Axial chest CT slice 241 of 474 (counted from the lowest slice); tube voltage 120 kVp, convolution kernel STANDARD; slices 1.25 mm thick, image width 330 mm.
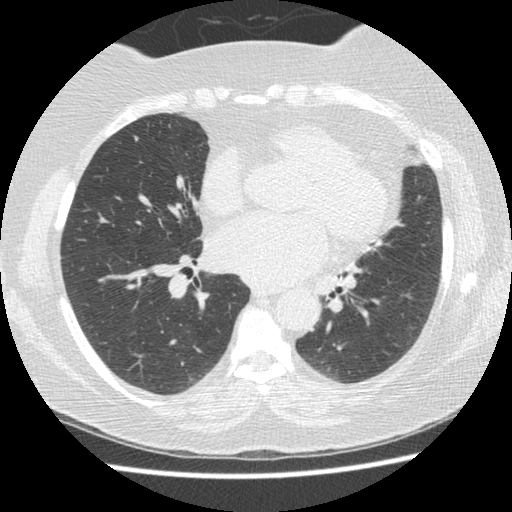
Pulmonary nodule, outlined by two of the four readers. Box on this slice left=133, top=135, right=139, bottom=141, the union of the readers' outlines on this slice; median longest diameter on this slice 4.4 mm (readers' outlines 4.1–4.6 mm). Ratings, median across the readers with their spread, for the whole nodule: median texture 3.5/5 (readers ranged 2/5 to 5/5 (solid)); margin 4/5, both readers agreeing; sphericity 3/5 (ovoid) from both readers; calcification absent, both readers agreeing; internal structure soft tissue from both readers; median subtlety 3.5/5 (readers ranged 3–4); malignancy likelihood 4/5 at the median of two readers, spread 3–5. Scale key (1–5): texture non-solid→solid, margin indistinct→circumscribed, sphericity linear→round, subtlety extremely subtle→obvious, malignancy likelihood highly unlikely→highly suspicious of cancer. Box edges are in pixels from the top-left corner of the image.